Axial chest CT slice 88 of 115 (counted from the lowest slice); tube voltage 135 kVp, convolution kernel FC01; slices 3.00 mm thick, image width 373 mm.
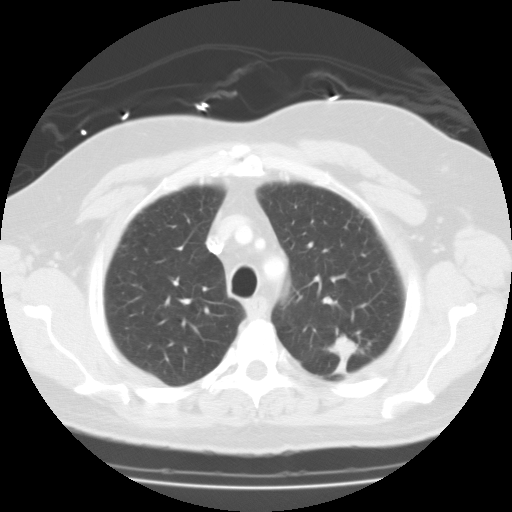
Pulmonary nodule at left=328, top=335, right=357, bottom=375 (box = that reader's outline on this slice), outlined by one of the four readers; longest diameter on this slice 30.7 mm. Ratings by that reader, for the whole nodule: texture 5/5 (solid); margin 3/5; sphericity 2/5; calcification absent; internal structure fluid; subtlety 5/5; malignancy likelihood 3/5. Scale key (1–5): texture non-solid→solid, margin indistinct→circumscribed, sphericity linear→round, subtlety extremely subtle→obvious, malignancy likelihood highly unlikely→highly suspicious of cancer. Box edges are in pixels from the top-left corner of the image.